One axial slice (166 of 413, counting up from the lowest) of a chest CT acquired at 120 kVp with the STANDARD kernel; the image is 320 mm wide and the slice is 1.25 mm thick.
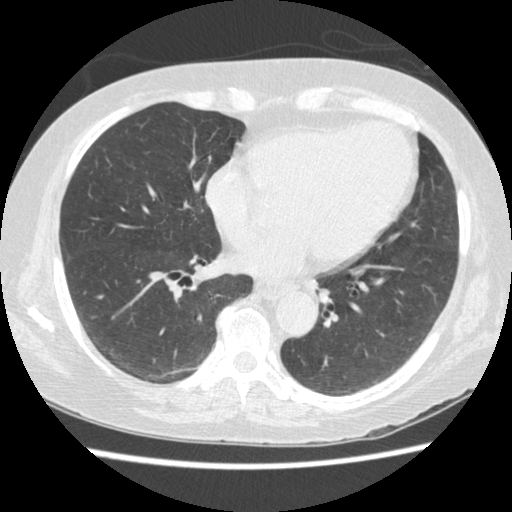
No nodule 3 mm or larger was outlined here by any reader.